Axial slice 504 of 536 of a chest CT (slice 1 is the lowest), reconstructed with the B30f kernel at 120 kVp; 0.75 mm slice thickness and 336 mm image width.
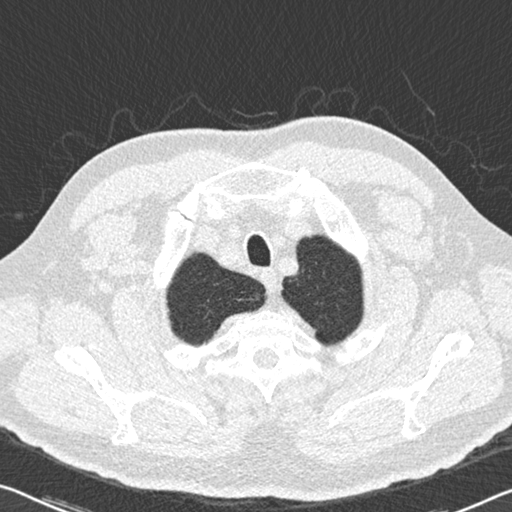
Pulmonary nodule at left=255, top=294, right=260, bottom=300 (box = the union of the readers' outlines on this slice), outlined by two of the four readers; longest diameter on this slice 4.5 mm on average over the two outlines (4.4–4.6 mm). Ratings, by the readers' most common answer with dissent counted, for the whole nodule: texture 1/5 (non-solid) from both readers; margin split among the readers: 3/5 (one), 4/5 (one); sphericity split among the readers: 3/5 (ovoid) (one), 4/5 (one); calcification absent, both readers agreeing; internal structure soft tissue from both readers; subtlety 2/5 from both readers; malignancy likelihood split among the readers: 1/5 (one), 2/5 (one). Scale key (1–5): texture non-solid→solid, margin indistinct→circumscribed, sphericity linear→round, subtlety extremely subtle→obvious, malignancy likelihood highly unlikely→highly suspicious of cancer. Box edges are in pixels from the top-left corner of the image.